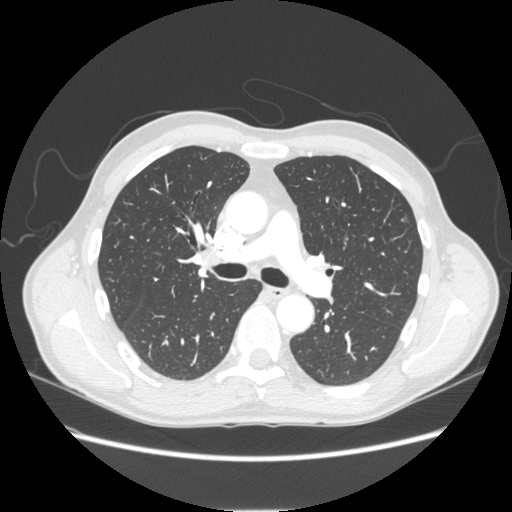
Chest CT, axial plane, 120 kVp, kernel STANDARD. Slice 149/253 from the bottom of the scan; thickness 1.25 mm; image width 380 mm.
Pulmonary nodule at left=403, top=216, right=408, bottom=221 (box = the one reader's outline on this slice), outlined by all four readers, one of them on this slice; longest diameter on this slice 4.3 mm. Ratings, by the readers' most common answer with dissent counted, for the whole nodule: texture 5/5 (solid), all four readers agreeing; margin split among the readers: 4/5 (two), 5/5 (circumscribed) (two); sphericity 5/5 (round) by two of four readers; the rest gave 2/5 (one), 4/5 (one); calcification absent, all four readers agreeing; internal structure soft tissue from all four readers; subtlety 3/5 by three of four readers; the rest gave 2/5 (one); malignancy likelihood split among the readers: 2/5 (two), 3/5 (two). Scale key (1–5): texture non-solid→solid, margin indistinct→circumscribed, sphericity linear→round, subtlety extremely subtle→obvious, malignancy likelihood highly unlikely→highly suspicious of cancer. Box edges are in pixels from the top-left corner of the image.